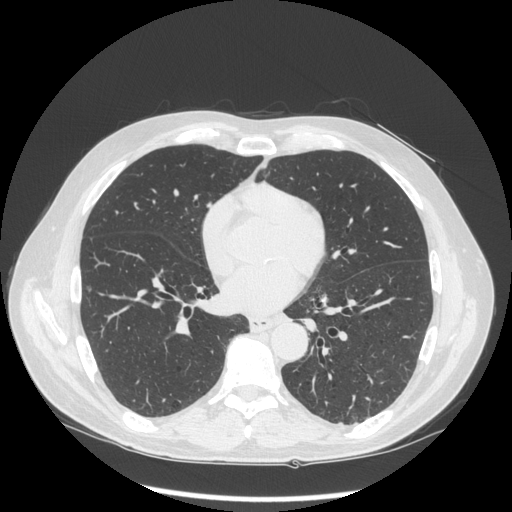
Slice 130/297 of a chest CT, counting up from the lowest; image width 403 mm, slice thickness 1.25 mm. Pulmonary nodule, outlined by all four readers. Box on this slice left=86, top=285, right=92, bottom=293, the union of the readers' outlines on this slice; longest diameter on this slice 5.7–6.8 mm across the four outlines. The readers' ratings, as ranges where they differ, for the whole nodule: texture from 1/5 (non-solid) to 3/5 (part-solid) across the four readers; margin from 1/5 (indistinct) to 5/5 (circumscribed) across the four readers; sphericity from 3/5 (ovoid) to 5/5 (round) across the four readers; calcification absent from all four readers; internal structure soft tissue, all four readers agreeing; subtlety 1–4/5 (the readers disagree); malignancy likelihood from 2/5 to 4/5 across the four readers. Scale key (1–5): texture non-solid→solid, margin indistinct→circumscribed, sphericity linear→round, subtlety extremely subtle→obvious, malignancy likelihood highly unlikely→highly suspicious of cancer. Box edges are in pixels from the top-left corner of the image.
Tube voltage 120 kVp; convolution kernel STANDARD.